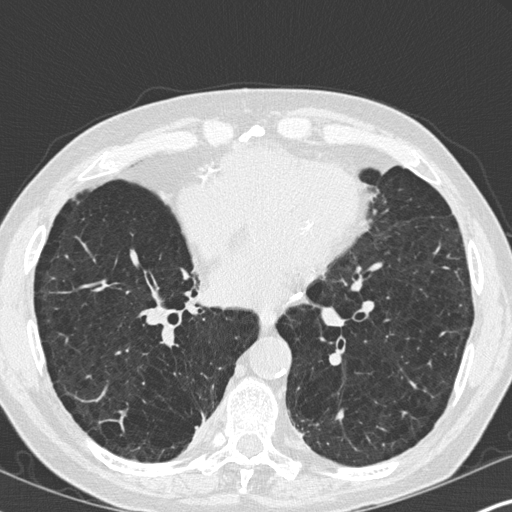
Axial chest CT slice 139 of 347 (counted from the lowest slice); tube voltage 120 kVp, convolution kernel B45f; slices 1.00 mm thick, image width 320 mm.
No nodule of 3 mm or larger was outlined by any of the four readers on this slice.